Axial slice 397 of 481 of a chest CT (slice 1 is the lowest), reconstructed with the STANDARD kernel at 120 kVp; 1.25 mm slice thickness and 380 mm image width.
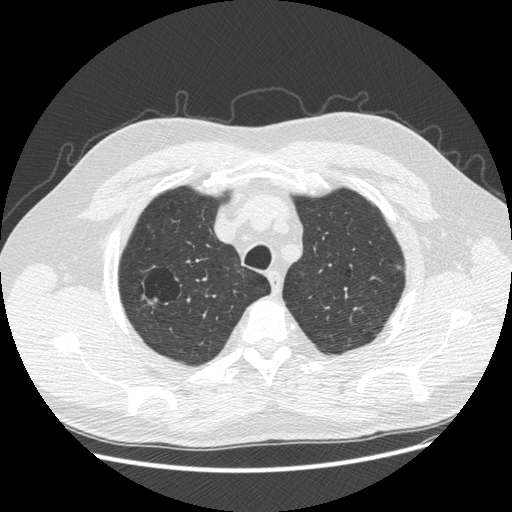
Pulmonary nodule outlined by two of the four readers, one of them on this slice; box left=148, top=298, right=157, bottom=302 (the one reader's outline on this slice); longest diameter on this slice 7.3 mm. The readers' ratings, as ranges where they differ, for the whole nodule: texture 1/5 (non-solid), both readers agreeing; margin from 1/5 (indistinct) to 2/5 across the two readers; sphericity from 3/5 (ovoid) to 5/5 (round) across the two readers; calcification absent from both readers; internal structure soft tissue, both readers agreeing; subtlety 1–2/5 (the readers disagree); malignancy likelihood from 2/5 to 4/5 across the two readers. Scale key (1–5): texture non-solid→solid, margin indistinct→circumscribed, sphericity linear→round, subtlety extremely subtle→obvious, malignancy likelihood highly unlikely→highly suspicious of cancer. Box edges are in pixels from the top-left corner of the image.